One axial slice (192 of 238, counting up from the lowest) of a chest CT acquired at 120 kVp with the STANDARD kernel; the image is 340 mm wide and the slice is 1.25 mm thick.
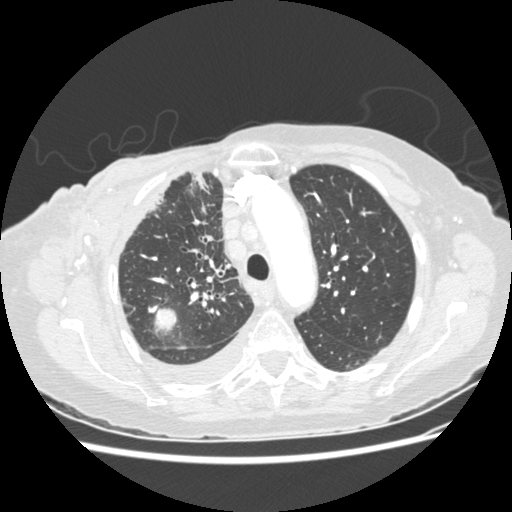
Pulmonary nodule at left=154, top=308, right=177, bottom=330 (box = the union of the readers' outlines on this slice), outlined by two of the four readers; longest diameter on this slice 16.8 mm on average over the two outlines (16.1–17.4 mm). The readers' prevailing ratings and who disagreed, for the whole nodule: texture 5/5 (solid), both readers agreeing; margin split among the readers: 4/5 (one), 5/5 (circumscribed) (one); sphericity 4/5, both readers agreeing; calcification absent from both readers; internal structure soft tissue from both readers; subtlety 5/5, both readers agreeing; malignancy likelihood split among the readers: 3/5 (one), 5/5 (one). Scale key (1–5): texture non-solid→solid, margin indistinct→circumscribed, sphericity linear→round, subtlety extremely subtle→obvious, malignancy likelihood highly unlikely→highly suspicious of cancer. Box edges are in pixels from the top-left corner of the image.